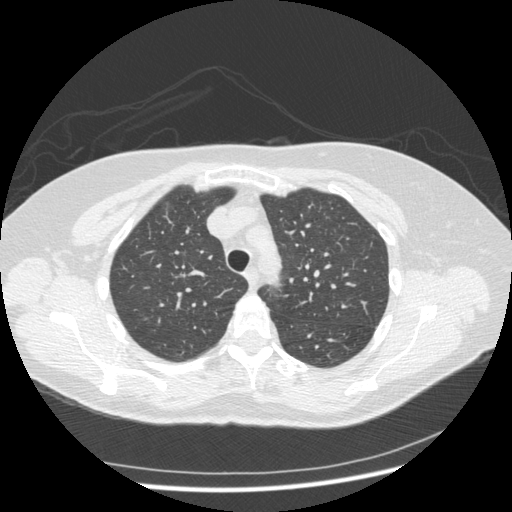
Chest CT, axial plane, 120 kVp, kernel STANDARD. Slice 332/436 from the bottom of the scan; thickness 1.25 mm; image width 360 mm.
Pulmonary nodule outlined by all four readers; box left=161, top=201, right=175, bottom=212 (the union of the readers' outlines on this slice); longest diameter on this slice 9.2 mm on average over the four outlines (7.6–10.5 mm). Ratings, by the readers' most common answer with dissent counted, for the whole nodule: most readers (three of four) put texture at 1/5 (non-solid), others 3/5 (part-solid) (one); margin split among the readers: 1/5 (indistinct) (one), 2/5 (one), 3/5 (one), 4/5 (one); sphericity 3/5 (ovoid) by two of four readers; the rest gave 4/5 (one), 5/5 (round) (one); calcification absent, all four readers agreeing; internal structure soft tissue, all four readers agreeing; subtlety 1/5 by two of four readers; the rest gave 2/5 (one), 3/5 (one); malignancy likelihood 3/5 by three of four readers; the rest gave 2/5 (one). Scale key (1–5): texture non-solid→solid, margin indistinct→circumscribed, sphericity linear→round, subtlety extremely subtle→obvious, malignancy likelihood highly unlikely→highly suspicious of cancer. Box edges are in pixels from the top-left corner of the image.